Chest CT, axial plane, 120 kVp, kernel BONE. Slice 83/264 from the bottom of the scan; thickness 1.25 mm; image width 360 mm.
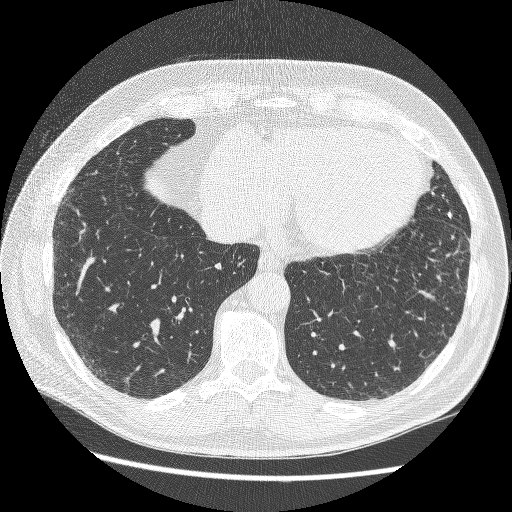
Pulmonary nodule outlined by all four readers; box left=447, top=212, right=452, bottom=219 (the union of the readers' outlines on this slice); longest diameter on this slice 4.7 mm on average over the four outlines (4.4–5.1 mm). The readers' prevailing ratings and who disagreed, for the whole nodule: texture 5/5 (solid), all four readers agreeing; margin 5/5 (circumscribed), all four readers agreeing; sphericity 3/5 (ovoid) by two of four readers; the rest gave 4/5 (one), 5/5 (round) (one); calcification solid calcification from all four readers; internal structure soft tissue from all four readers; subtlety 4/5 by two of four readers; the rest gave 1/5 (one), 3/5 (one); malignancy likelihood 1/5 from all four readers. Scale key (1–5): texture non-solid→solid, margin indistinct→circumscribed, sphericity linear→round, subtlety extremely subtle→obvious, malignancy likelihood highly unlikely→highly suspicious of cancer. Box edges are in pixels from the top-left corner of the image.